One axial slice (233 of 429, counting up from the lowest) of a chest CT acquired at 120 kVp with the STANDARD kernel; the image is 300 mm wide and the slice is 1.25 mm thick.
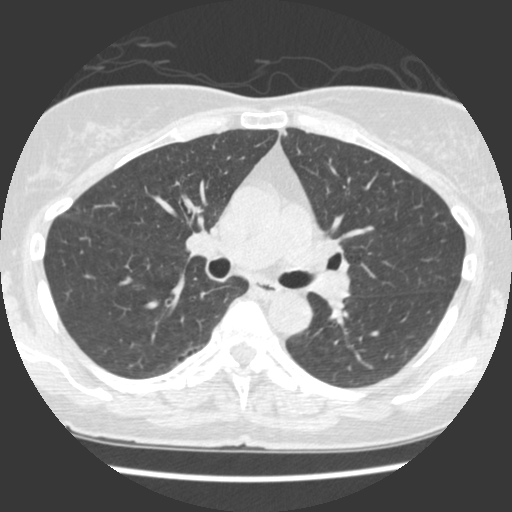
Two pulmonary nodules are outlined on this slice; from the image's left to its right: (1) Pulmonary nodule, outlined by one of the four readers. Box on this slice left=282, top=129, right=287, bottom=136, that reader's outline on this slice; longest diameter on this slice 4.5 mm. Ratings by that reader, for the whole nodule: texture 5/5 (solid); margin 2/5; sphericity 2/5; calcification absent; internal structure soft tissue; subtlety 2/5; malignancy likelihood 1/5. (2) Pulmonary nodule at left=365, top=226, right=374, bottom=230 (box = the union of the readers' outlines on this slice), outlined by all four readers, two of them on this slice; the two outlines give a longest diameter on this slice between 4.5 and 5.6 mm. Ratings across the readers, for the whole nodule: texture 5/5 (solid) from all four readers; margin from 3/5 to 5/5 (circumscribed) across the four readers; sphericity 4/5, all four readers agreeing; calcification absent from all four readers; internal structure soft tissue from all four readers; subtlety rated between 3 and 4 out of 5 by the four readers; malignancy likelihood 1–3/5 (the readers disagree). Scale key (1–5): texture non-solid→solid, margin indistinct→circumscribed, sphericity linear→round, subtlety extremely subtle→obvious, malignancy likelihood highly unlikely→highly suspicious of cancer. Box edges are in pixels from the top-left corner of the image.